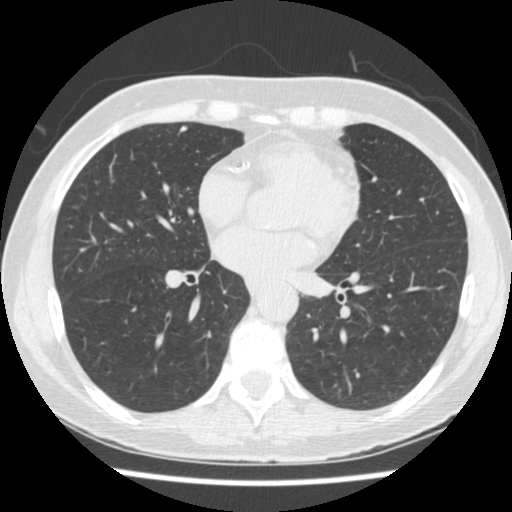
This is axial slice 216 of 481 (slice 1 is the lowest) of a chest CT; the image is 310 mm wide and the slice is 1.25 mm thick. Pulmonary nodule outlined by all four readers; box left=179, top=126, right=188, bottom=132 (the union of the readers' outlines on this slice); longest diameter on this slice 4.7 mm on average over the four outlines (3.9–5.2 mm). Ratings, by the readers' most common answer with dissent counted, for the whole nodule: most readers (three of four) put texture at 5/5 (solid), others 4/5 (one); margin split among the readers: 4/5 (two), 5/5 (circumscribed) (two); sphericity 5/5 (round) by two of four readers; the rest gave 3/5 (ovoid) (one), 4/5 (one); calcification absent from all four readers; internal structure soft tissue from all four readers; subtlety 4/5 by two of four readers; the rest gave 3/5 (one), 5/5 (one); malignancy likelihood 2/5 by three of four readers; the rest gave 3/5 (one). Scale key (1–5): texture non-solid→solid, margin indistinct→circumscribed, sphericity linear→round, subtlety extremely subtle→obvious, malignancy likelihood highly unlikely→highly suspicious of cancer. Box edges are in pixels from the top-left corner of the image.
Scan settings: 120 kVp, STANDARD reconstruction kernel.